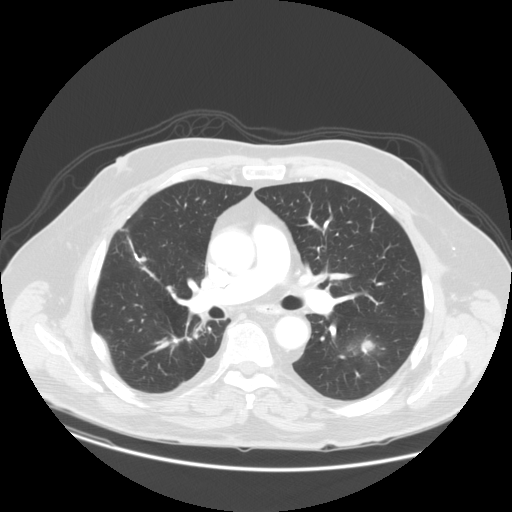
Chest CT, axial plane, 120 kVp, kernel STANDARD. Slice 73/140 from the bottom of the scan; thickness 2.50 mm; image width 420 mm.
Pulmonary nodule outlined by all four readers; box left=345, top=334, right=378, bottom=356 (the union of the readers' outlines on this slice); median longest diameter on this slice 14.1 mm (readers' outlines 12.2–27.9 mm). Median ratings and the readers' spread, for the whole nodule: median texture 4/5 (readers ranged 3/5 (part-solid) to 5/5 (solid)); margin 3/5 at the median of four readers, spread 3/5 to 4/5; median sphericity 4/5 (readers ranged 3/5 (ovoid) to 5/5 (round)); calcification absent, all four readers agreeing; internal structure soft tissue, all four readers agreeing; subtlety 5/5, all four readers agreeing; malignancy likelihood 4.5/5 at the median of four readers, spread 3–5. Scale key (1–5): texture non-solid→solid, margin indistinct→circumscribed, sphericity linear→round, subtlety extremely subtle→obvious, malignancy likelihood highly unlikely→highly suspicious of cancer. Box edges are in pixels from the top-left corner of the image.